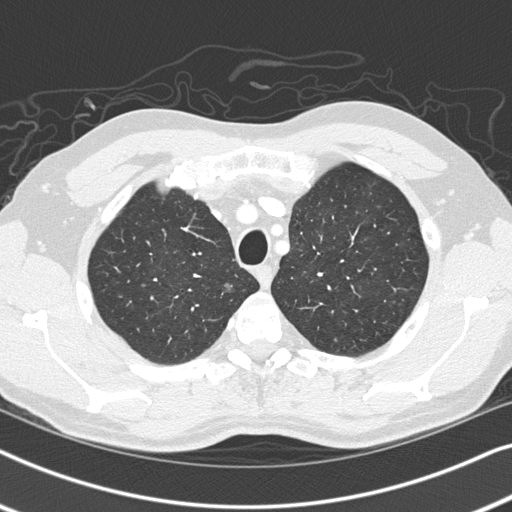
One axial slice (269 of 326, counting up from the lowest) of a chest CT acquired at 120 kVp with the B45f kernel; the image is 330 mm wide and the slice is 1.00 mm thick.
Pulmonary nodule outlined by all four readers; box left=222, top=282, right=234, bottom=293 (the union of the readers' outlines on this slice); median longest diameter on this slice 8.0 mm (readers' outlines 7.2–8.7 mm). Median ratings and the readers' spread, for the whole nodule: texture 1/5 (non-solid) at the median of four readers, spread 1/5 (non-solid) to 3/5 (part-solid); median margin 2/5 (readers ranged 2/5 to 5/5 (circumscribed)); median sphericity 4/5 (readers ranged 4/5 to 5/5 (round)); calcification absent, all four readers agreeing; internal structure soft tissue from all four readers; subtlety 2/5 at the median of four readers, spread 1–4; median malignancy likelihood 2.5/5 (readers ranged 2–3). Scale key (1–5): texture non-solid→solid, margin indistinct→circumscribed, sphericity linear→round, subtlety extremely subtle→obvious, malignancy likelihood highly unlikely→highly suspicious of cancer. Box edges are in pixels from the top-left corner of the image.